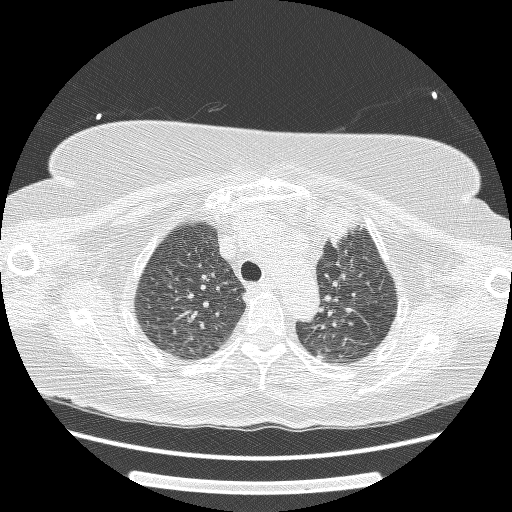
Chest CT, axial plane, 120 kVp, kernel BONE. Slice 118/162 from the bottom of the scan; thickness 1.25 mm; image width 360 mm.
Pulmonary nodule, outlined by two of the four readers. Box on this slice left=317, top=355, right=323, bottom=360, the union of the readers' outlines on this slice; longest diameter on this slice 4.6 mm on average over the two outlines (4.5–4.7 mm). The readers' prevailing ratings and who disagreed, for the whole nodule: texture 5/5 (solid), both readers agreeing; margin split among the readers: 3/5 (one), 4/5 (one); sphericity 4/5, both readers agreeing; calcification absent, both readers agreeing; internal structure soft tissue, both readers agreeing; subtlety split among the readers: 3/5 (one), 4/5 (one); malignancy likelihood 2/5, both readers agreeing. Scale key (1–5): texture non-solid→solid, margin indistinct→circumscribed, sphericity linear→round, subtlety extremely subtle→obvious, malignancy likelihood highly unlikely→highly suspicious of cancer. Box edges are in pixels from the top-left corner of the image.